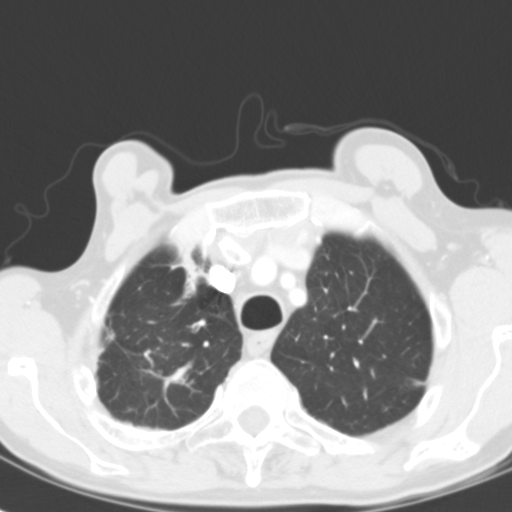
Axial chest CT slice 94 of 116 (counted from the lowest slice); tube voltage 120 kVp, convolution kernel B31f; slices 3.00 mm thick, image width 280 mm.
Pulmonary nodule outlined by all four readers, two of them on this slice; box left=405, top=379, right=425, bottom=389 (the union of the readers' outlines on this slice); longest diameter on this slice 8.4 mm on average over the two outlines (6.9–10.0 mm). The readers' prevailing ratings and who disagreed, for the whole nodule: texture 5/5 (solid) by three of four readers; the rest gave 3/5 (part-solid) (one); margin 4/5 by two of four readers; the rest gave 3/5 (one), 5/5 (circumscribed) (one); sphericity 4/5 by three of four readers; the rest gave 3/5 (ovoid) (one); calcification absent from all four readers; internal structure soft tissue by three of four readers, air (one); subtlety 5/5, all four readers agreeing; malignancy likelihood 5/5 by two of four readers; the rest gave 2/5 (one), 3/5 (one). Scale key (1–5): texture non-solid→solid, margin indistinct→circumscribed, sphericity linear→round, subtlety extremely subtle→obvious, malignancy likelihood highly unlikely→highly suspicious of cancer. Box edges are in pixels from the top-left corner of the image.